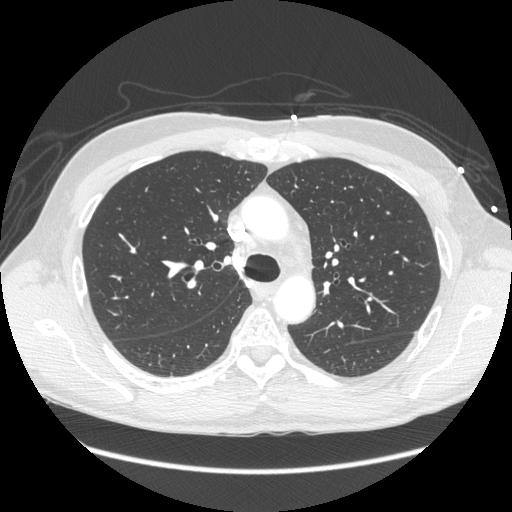
One axial slice (172 of 261, counting up from the lowest) of a chest CT acquired at 120 kVp with the STANDARD kernel; the image is 400 mm wide and the slice is 1.25 mm thick.
No nodule 3 mm or larger was outlined here by any reader.